Axial chest CT slice 104 of 197 (counted from the lowest slice); tube voltage 120 kVp, convolution kernel STANDARD; slices 1.25 mm thick, image width 440 mm.
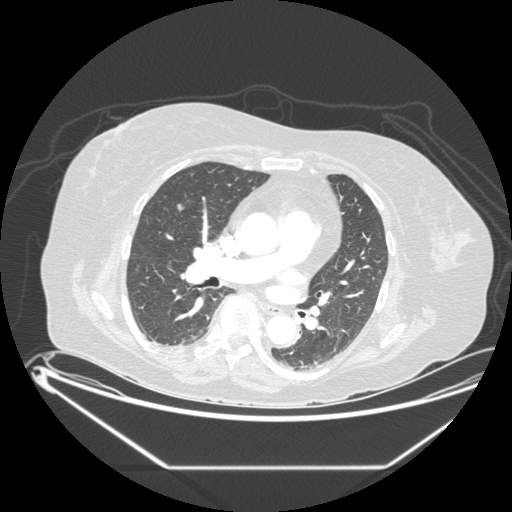
Pulmonary nodule outlined by all four readers; box left=176, top=203, right=185, bottom=212 (the union of the readers' outlines on this slice); median longest diameter on this slice 7.3 mm (readers' outlines 6.9–8.5 mm). Median ratings and the readers' spread, for the whole nodule: texture 5/5 (solid) from all four readers; margin 5/5 (circumscribed) at the median of four readers, spread 3/5 to 5/5 (circumscribed); median sphericity 3.5/5 (readers ranged 3/5 (ovoid) to 5/5 (round)); calcification absent from all four readers; internal structure soft tissue from all four readers; median subtlety 4.5/5 (readers ranged 3–5); malignancy likelihood 3/5 at the median of four readers, spread 2–4. Scale key (1–5): texture non-solid→solid, margin indistinct→circumscribed, sphericity linear→round, subtlety extremely subtle→obvious, malignancy likelihood highly unlikely→highly suspicious of cancer. Box edges are in pixels from the top-left corner of the image.